One axial slice (104 of 246, counting up from the lowest) of a chest CT acquired at 120 kVp with the BONE kernel; the image is 316 mm wide and the slice is 1.25 mm thick.
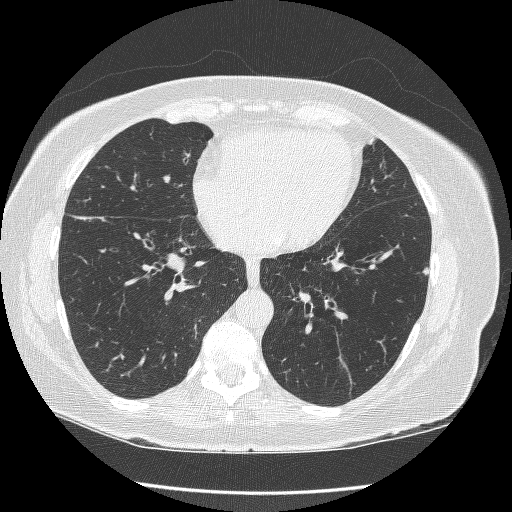
Pulmonary nodule at left=421, top=266, right=429, bottom=276 (box = the union of the readers' outlines on this slice), outlined by all four readers; the four outlines give a longest diameter on this slice between 5.0 and 6.4 mm. Ratings across the readers, for the whole nodule: texture from 4/5 to 5/5 (solid) across the four readers; margin from 3/5 to 5/5 (circumscribed) across the four readers; sphericity 4/5 from all four readers; calcification absent from all four readers; internal structure soft tissue from all four readers; subtlety 2–4/5 (the readers disagree); malignancy likelihood 3/5 from all four readers. Scale key (1–5): texture non-solid→solid, margin indistinct→circumscribed, sphericity linear→round, subtlety extremely subtle→obvious, malignancy likelihood highly unlikely→highly suspicious of cancer. Box edges are in pixels from the top-left corner of the image.